Axial chest CT slice 164 of 235 (counted from the lowest slice); tube voltage 120 kVp, convolution kernel BONE; slices 1.25 mm thick, image width 275 mm.
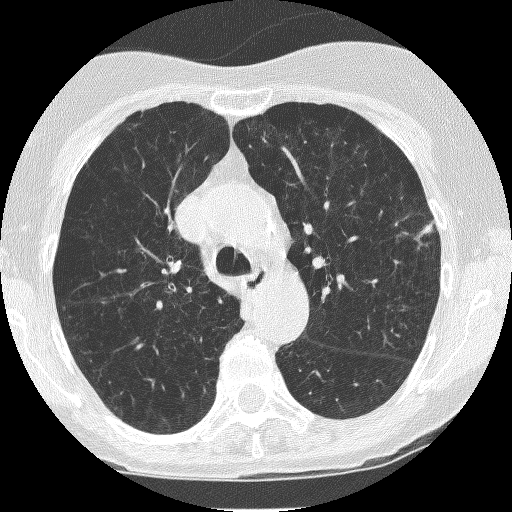
Pulmonary nodule at left=421, top=222, right=433, bottom=234 (box = the union of the readers' outlines on this slice), outlined by all four readers; median longest diameter on this slice 7.3 mm (readers' outlines 6.5–7.7 mm). Median ratings and the readers' spread, for the whole nodule: median texture 5/5 (solid) (readers ranged 4/5 to 5/5 (solid)); median margin 4/5 (readers ranged 3/5 to 5/5 (circumscribed)); median sphericity 3/5 (ovoid) (readers ranged 2/5 to 5/5 (round)); calcification absent, all four readers agreeing; internal structure soft tissue from all four readers; subtlety 5/5 at the median of four readers, spread 4–5; median malignancy likelihood 3.5/5 (readers ranged 2–4). Scale key (1–5): texture non-solid→solid, margin indistinct→circumscribed, sphericity linear→round, subtlety extremely subtle→obvious, malignancy likelihood highly unlikely→highly suspicious of cancer. Box edges are in pixels from the top-left corner of the image.